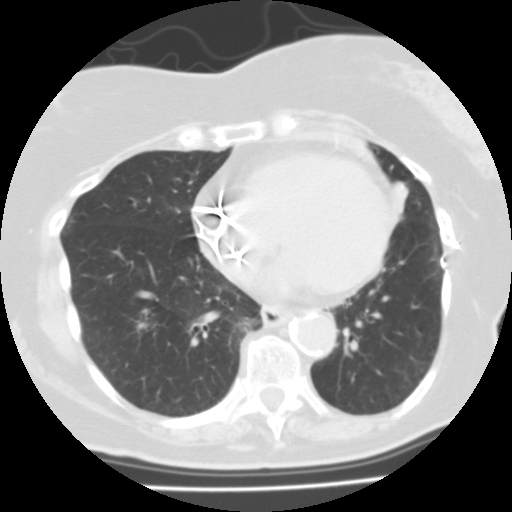
One axial slice (56 of 122, counting up from the lowest) of a chest CT acquired at 135 kVp with the FC01 kernel; the image is 300 mm wide and the slice is 3.00 mm thick.
No nodule of 3 mm or larger was outlined by any of the four readers on this slice.